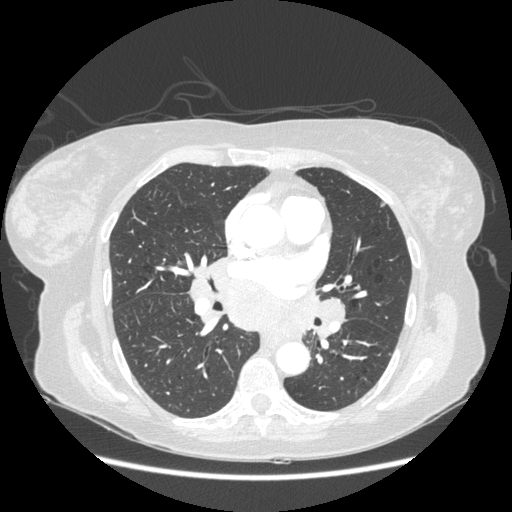
Chest CT, axial plane, 120 kVp, kernel STANDARD. Slice 117/230 from the bottom of the scan; thickness 1.25 mm; image width 380 mm.
Pulmonary nodule at left=380, top=202, right=385, bottom=207 (box = that reader's outline on this slice), outlined by one of the four readers; longest diameter on this slice 4.8 mm. That reader's ratings, for the whole nodule: texture 5/5 (solid); margin 4/5; sphericity 3/5 (ovoid); calcification absent; internal structure soft tissue; subtlety 5/5; malignancy likelihood 2/5. Scale key (1–5): texture non-solid→solid, margin indistinct→circumscribed, sphericity linear→round, subtlety extremely subtle→obvious, malignancy likelihood highly unlikely→highly suspicious of cancer. Box edges are in pixels from the top-left corner of the image.